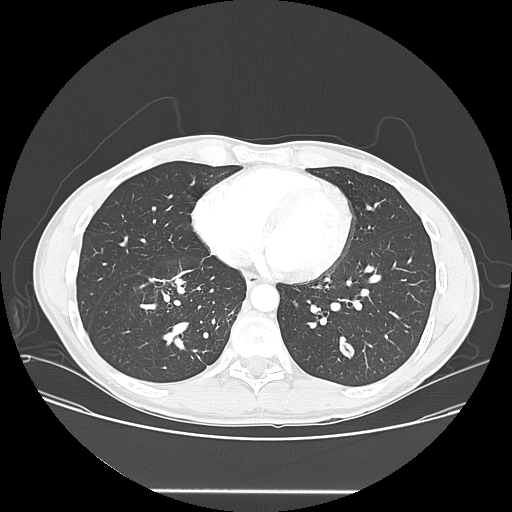
Slice 64/150 of a chest CT, counting up from the lowest; image width 400 mm, slice thickness 2.50 mm. Pulmonary nodule at left=339, top=341, right=356, bottom=359 (box = the union of the readers' outlines on this slice), outlined by all four readers; longest diameter on this slice 14.5 mm on average over the four outlines (13.4–16.9 mm). The readers' prevailing ratings and who disagreed, for the whole nodule: texture 5/5 (solid) by three of four readers; the rest gave 4/5 (one); margin 5/5 (circumscribed) by three of four readers; the rest gave 4/5 (one); sphericity 2/5 by two of four readers; the rest gave 3/5 (ovoid) (one), 5/5 (round) (one); calcification absent from all four readers; internal structure soft tissue, all four readers agreeing; subtlety 4/5 by two of four readers; the rest gave 3/5 (one), 5/5 (one); malignancy likelihood split among the readers: 2/5 (two), 4/5 (two). Scale key (1–5): texture non-solid→solid, margin indistinct→circumscribed, sphericity linear→round, subtlety extremely subtle→obvious, malignancy likelihood highly unlikely→highly suspicious of cancer. Box edges are in pixels from the top-left corner of the image.
Acquired at 120 kVp and reconstructed with the LUNG kernel.